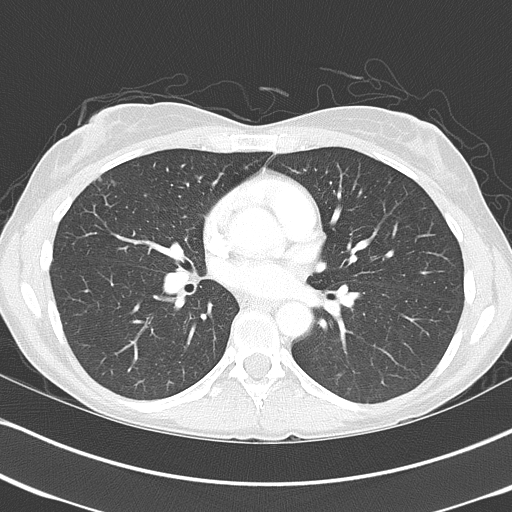
Axial chest CT slice 211 of 368 (counted from the lowest slice); tube voltage 120 kVp, convolution kernel B70f; slices 2.00 mm thick, image width 319 mm.
Two pulmonary nodules on this slice, listed from the image's left to its right. (1) Pulmonary nodule at left=99, top=177, right=102, bottom=182 (box = that reader's outline on this slice), outlined by one of the four readers; longest diameter on this slice 3.6 mm. Ratings by that reader, for the whole nodule: texture 4/5; margin 4/5; sphericity 4/5; calcification absent; internal structure soft tissue; subtlety 4/5; malignancy likelihood 3/5. (2) Pulmonary nodule, outlined by all four readers. Box on this slice left=111, top=180, right=116, bottom=186, the union of the readers' outlines on this slice; longest diameter on this slice 3.4 mm on average over the four outlines (2.2–4.5 mm). The readers' prevailing ratings and who disagreed, for the whole nodule: texture 3/5 (part-solid) by two of four readers; the rest gave 4/5 (one), 5/5 (solid) (one); margin 4/5 by three of four readers; the rest gave 2/5 (one); sphericity 3/5 (ovoid), all four readers agreeing; calcification absent, all four readers agreeing; internal structure soft tissue from all four readers; subtlety 4/5 by two of four readers; the rest gave 3/5 (one), 5/5 (one); malignancy likelihood split among the readers: 2/5 (two), 3/5 (two). Scale key (1–5): texture non-solid→solid, margin indistinct→circumscribed, sphericity linear→round, subtlety extremely subtle→obvious, malignancy likelihood highly unlikely→highly suspicious of cancer. Box edges are in pixels from the top-left corner of the image.